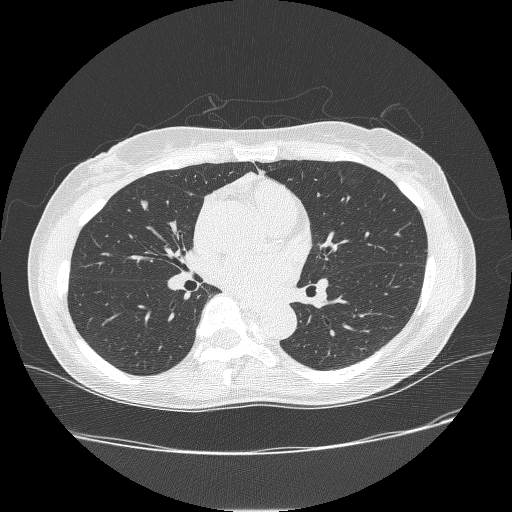
Chest CT, axial plane, 120 kVp, kernel BONE. Slice 134/238 from the bottom of the scan; thickness 1.25 mm; image width 360 mm.
Pulmonary nodule, outlined by all four readers. Box on this slice left=140, top=199, right=149, bottom=211, the union of the readers' outlines on this slice; longest diameter on this slice 8.8 mm on average over the four outlines (8.2–9.2 mm). Ratings, by the readers' most common answer with dissent counted, for the whole nodule: texture split among the readers: 3/5 (part-solid) (two), 5/5 (solid) (two); margin split among the readers: 2/5 (one), 3/5 (one), 4/5 (one), 5/5 (circumscribed) (one); sphericity 3/5 (ovoid) by two of four readers; the rest gave 2/5 (one), 4/5 (one); calcification absent, all four readers agreeing; internal structure soft tissue, all four readers agreeing; subtlety 4/5 by two of four readers; the rest gave 2/5 (one), 5/5 (one); malignancy likelihood 2/5 by two of four readers; the rest gave 3/5 (one), 4/5 (one). Scale key (1–5): texture non-solid→solid, margin indistinct→circumscribed, sphericity linear→round, subtlety extremely subtle→obvious, malignancy likelihood highly unlikely→highly suspicious of cancer. Box edges are in pixels from the top-left corner of the image.